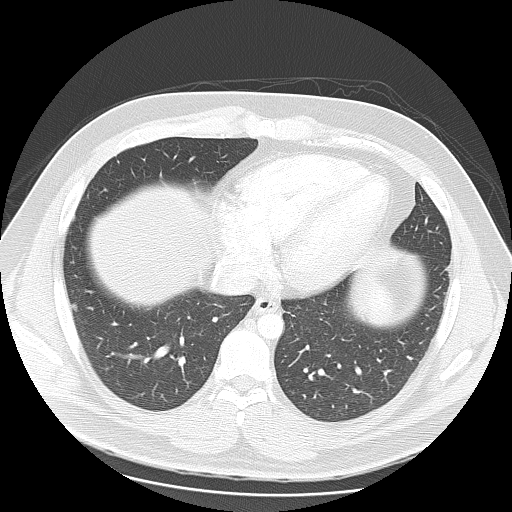
Chest CT, axial plane, 120 kVp, kernel LUNG. Slice 42/111 from the bottom of the scan; thickness 2.50 mm; image width 400 mm.
Pulmonary nodule outlined by two of the four readers; box left=71, top=302, right=78, bottom=312 (the union of the readers' outlines on this slice); longest diameter on this slice 8.0 mm across the two outlines. The readers' ratings, as ranges where they differ, for the whole nodule: texture from 1/5 (non-solid) to 5/5 (solid) across the two readers; margin 3/5, both readers agreeing; sphericity 3/5 (ovoid), both readers agreeing; calcification absent, both readers agreeing; internal structure soft tissue from both readers; subtlety from 2/5 to 4/5 across the two readers; malignancy likelihood 3/5, both readers agreeing. Scale key (1–5): texture non-solid→solid, margin indistinct→circumscribed, sphericity linear→round, subtlety extremely subtle→obvious, malignancy likelihood highly unlikely→highly suspicious of cancer. Box edges are in pixels from the top-left corner of the image.